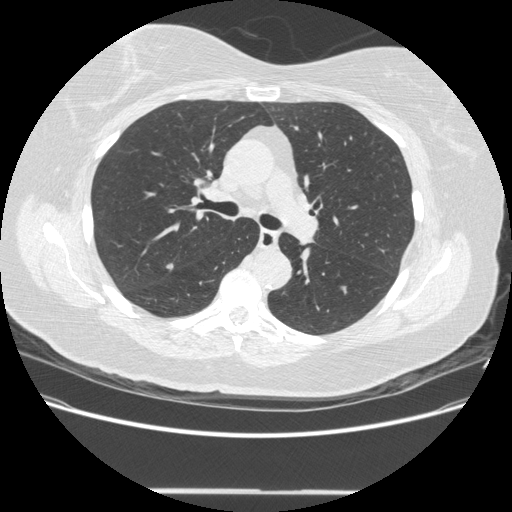
Chest CT, axial plane, 120 kVp, kernel STANDARD. Slice 292/481 from the bottom of the scan; thickness 1.25 mm; image width 380 mm.
Pulmonary nodule at left=164, top=263, right=174, bottom=271 (box = the union of the readers' outlines on this slice), outlined by three of the four readers; median longest diameter on this slice 6.8 mm (readers' outlines 6.1–7.0 mm). Ratings, median across the readers with their spread, for the whole nodule: texture 4/5, all three readers agreeing; margin 4/5 at the median of three readers, spread 3/5 to 4/5; median sphericity 3/5 (ovoid) (readers ranged 3/5 (ovoid) to 4/5); calcification absent, all three readers agreeing; internal structure soft tissue, all three readers agreeing; subtlety 4/5 at the median of three readers, spread 4–5; malignancy likelihood 5/5 at the median of three readers, spread 4–5. Scale key (1–5): texture non-solid→solid, margin indistinct→circumscribed, sphericity linear→round, subtlety extremely subtle→obvious, malignancy likelihood highly unlikely→highly suspicious of cancer. Box edges are in pixels from the top-left corner of the image.